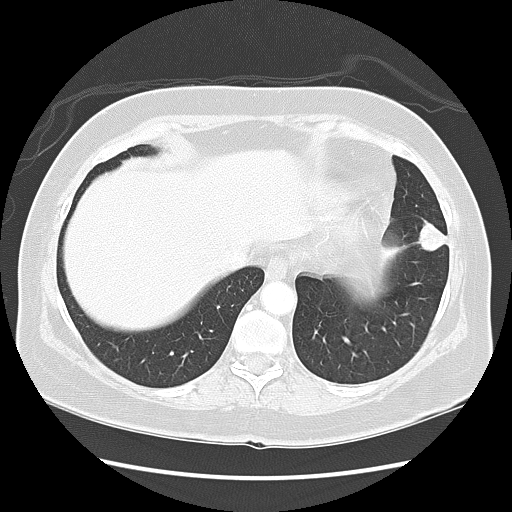
Axial chest CT slice 42 of 133 (counted from the lowest slice); tube voltage 120 kVp, convolution kernel LUNG; slices 2.50 mm thick, image width 360 mm.
Pulmonary nodule, outlined by all four readers. Box on this slice left=414, top=217, right=447, bottom=252, the union of the readers' outlines on this slice; longest diameter on this slice 22.0 mm on average over the four outlines (20.3–26.0 mm). The readers' prevailing ratings and who disagreed, for the whole nodule: most readers (three of four) put texture at 5/5 (solid), others 4/5 (one); margin 5/5 (circumscribed) by three of four readers; the rest gave 4/5 (one); sphericity 3/5 (ovoid) by two of four readers; the rest gave 4/5 (one), 5/5 (round) (one); calcification absent, all four readers agreeing; internal structure soft tissue from all four readers; subtlety 5/5 by three of four readers; the rest gave 4/5 (one); most readers (three of four) put malignancy likelihood at 4/5, others 5/5 (one). Scale key (1–5): texture non-solid→solid, margin indistinct→circumscribed, sphericity linear→round, subtlety extremely subtle→obvious, malignancy likelihood highly unlikely→highly suspicious of cancer. Box edges are in pixels from the top-left corner of the image.